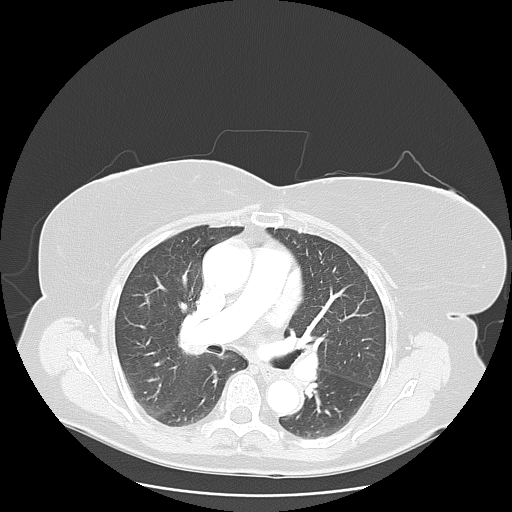
Axial slice 68 of 119 of a chest CT (slice 1 is the lowest), reconstructed with the LUNG kernel at 120 kVp; 2.50 mm slice thickness and 400 mm image width.
The readers outlined no nodule of 3 mm or more on this slice.